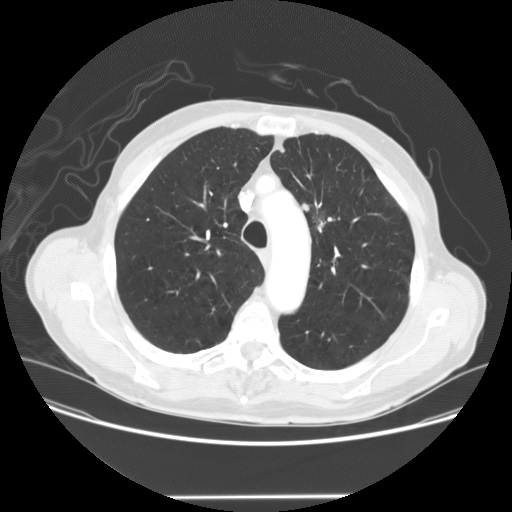
Axial chest CT slice 111 of 147 (counted from the lowest slice); tube voltage 120 kVp, convolution kernel STANDARD; slices 2.50 mm thick, image width 400 mm.
Pulmonary nodule at left=301, top=203, right=326, bottom=228 (box = the union of the readers' outlines on this slice), outlined by all four readers; median longest diameter on this slice 7.8 mm (readers' outlines 7.7–24.9 mm). Ratings, median across the readers with their spread, for the whole nodule: median texture 4/5 (readers ranged 3/5 (part-solid) to 5/5 (solid)); margin 3.5/5 at the median of four readers, spread 2/5 to 5/5 (circumscribed); sphericity 3/5 (ovoid) from all four readers; calcification absent, all four readers agreeing; internal structure soft tissue, all four readers agreeing; median subtlety 5/5 (readers ranged 4–5); malignancy likelihood 4.5/5 at the median of four readers, spread 3–5. Scale key (1–5): texture non-solid→solid, margin indistinct→circumscribed, sphericity linear→round, subtlety extremely subtle→obvious, malignancy likelihood highly unlikely→highly suspicious of cancer. Box edges are in pixels from the top-left corner of the image.